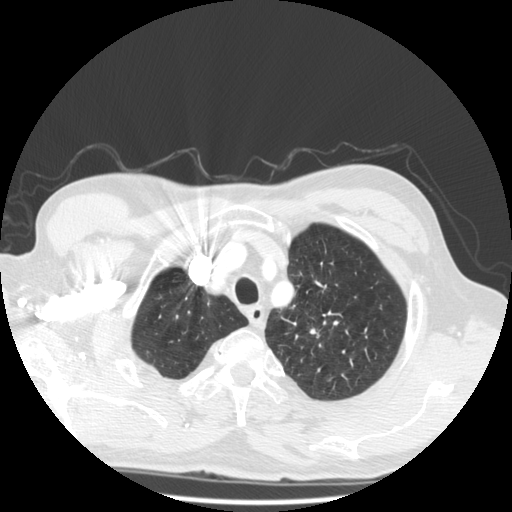
Axial chest CT slice 435 of 501 (counted from the lowest slice); 1.25 mm thick, image width 360 mm. Pulmonary nodule at left=310, top=328, right=320, bottom=338 (box = the one reader's outline on this slice), outlined by three of the four readers, one of them on this slice; longest diameter on this slice 8.6 mm. Ratings, median across the readers with their spread, for the whole nodule: texture 5/5 (solid) at the median of three readers, spread 4/5 to 5/5 (solid); margin 3/5 at the median of three readers, spread 1/5 (indistinct) to 5/5 (circumscribed); median sphericity 3/5 (ovoid) (readers ranged 2/5 to 5/5 (round)); calcification absent, all three readers agreeing; internal structure soft tissue, all three readers agreeing; subtlety 5/5, all three readers agreeing; malignancy likelihood 5/5 at the median of three readers, spread 4–5. Scale key (1–5): texture non-solid→solid, margin indistinct→circumscribed, sphericity linear→round, subtlety extremely subtle→obvious, malignancy likelihood highly unlikely→highly suspicious of cancer. Box edges are in pixels from the top-left corner of the image.
Scan settings: 140 kVp, STANDARD reconstruction kernel.